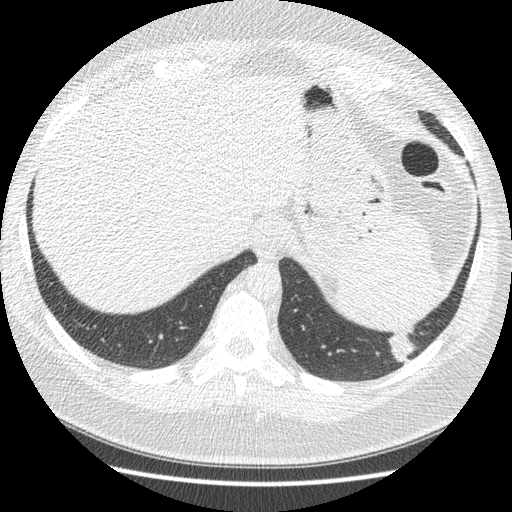
Axial chest CT slice 48 of 421 (counted from the lowest slice); tube voltage 120 kVp, convolution kernel STANDARD; slices 1.25 mm thick, image width 360 mm.
Pulmonary nodule at left=388, top=325, right=417, bottom=365 (box = the union of the readers' outlines on this slice), outlined four times (the source holds four more outlines, not used); median longest diameter on this slice 24.6 mm (readers' outlines 23.2–28.8 mm). Median ratings and the readers' spread, for the whole nodule: texture 5/5 (solid) at the median of four readers, spread 4/5 to 5/5 (solid); median margin 4/5 (readers ranged 3/5 to 4/5); sphericity 2.5/5 at the median of four readers, spread 2/5 to 4/5; calcification absent, all four readers agreeing; internal structure soft tissue, all four readers agreeing; subtlety 5/5 at the median of four readers, spread 4–5; malignancy likelihood 3.5/5 at the median of four readers, spread 2–5. Scale key (1–5): texture non-solid→solid, margin indistinct→circumscribed, sphericity linear→round, subtlety extremely subtle→obvious, malignancy likelihood highly unlikely→highly suspicious of cancer. Box edges are in pixels from the top-left corner of the image.